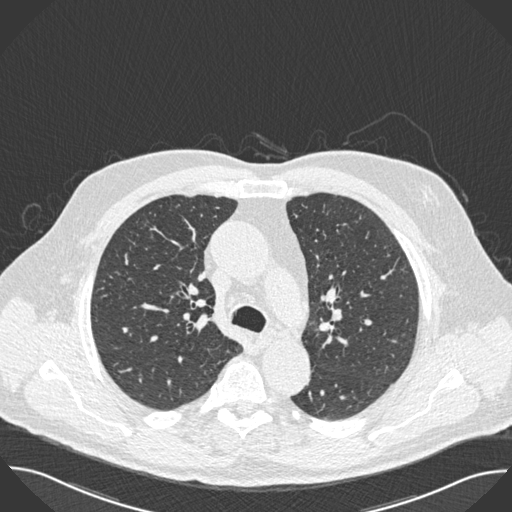
This is axial slice 359 of 493 (slice 1 is the lowest) of a chest CT; the image is 390 mm wide and the slice is 0.75 mm thick. Pulmonary nodule outlined by two of the four readers; box left=227, top=350, right=230, bottom=353 (the union of the readers' outlines on this slice); longest diameter on this slice 2.5 mm on average over the two outlines (1.7–3.2 mm). Ratings, by the readers' most common answer with dissent counted, for the whole nodule: texture 5/5 (solid), both readers agreeing; margin 4/5 from both readers; sphericity 3/5 (ovoid), both readers agreeing; calcification absent, both readers agreeing; internal structure soft tissue from both readers; subtlety 4/5 from both readers; malignancy likelihood split among the readers: 2/5 (one), 3/5 (one). Scale key (1–5): texture non-solid→solid, margin indistinct→circumscribed, sphericity linear→round, subtlety extremely subtle→obvious, malignancy likelihood highly unlikely→highly suspicious of cancer. Box edges are in pixels from the top-left corner of the image.
Tube voltage 120 kVp; convolution kernel B30f.